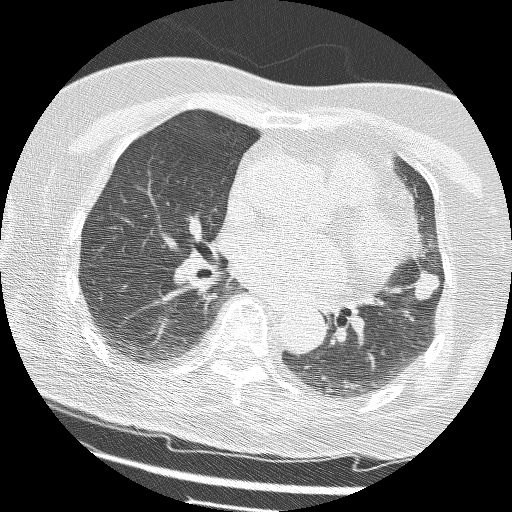
This is axial slice 69 of 161 (slice 1 is the lowest) of a chest CT; the image is 281 mm wide and the slice is 1.25 mm thick. Pulmonary nodule outlined by all four readers; box left=414, top=270, right=440, bottom=302 (the union of the readers' outlines on this slice); median longest diameter on this slice 17.1 mm (readers' outlines 16.4–17.6 mm). Median ratings and the readers' spread, for the whole nodule: texture 5/5 (solid), all four readers agreeing; median margin 4/5 (readers ranged 3/5 to 5/5 (circumscribed)); sphericity 3/5 (ovoid) at the median of four readers, spread 3/5 (ovoid) to 4/5; calcification absent from all four readers; internal structure soft tissue, all four readers agreeing; subtlety 5/5, all four readers agreeing; malignancy likelihood 5/5, all four readers agreeing. Scale key (1–5): texture non-solid→solid, margin indistinct→circumscribed, sphericity linear→round, subtlety extremely subtle→obvious, malignancy likelihood highly unlikely→highly suspicious of cancer. Box edges are in pixels from the top-left corner of the image.
Acquired at 120 kVp and reconstructed with the BONE kernel.